Axial slice 63 of 103 of a chest CT (slice 1 is the lowest), reconstructed with the FC01 kernel at 135 kVp; 3.00 mm slice thickness and 378 mm image width.
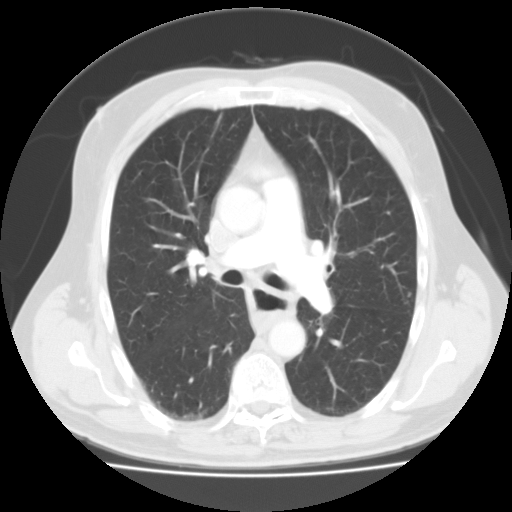
Pulmonary nodule at left=407, top=291, right=412, bottom=297 (box = that reader's outline on this slice), outlined by one of the four readers; longest diameter on this slice 5.8 mm. Ratings by that reader, for the whole nodule: texture 4/5; margin 3/5; sphericity 4/5; calcification absent; internal structure soft tissue; subtlety 4/5; malignancy likelihood 3/5. Scale key (1–5): texture non-solid→solid, margin indistinct→circumscribed, sphericity linear→round, subtlety extremely subtle→obvious, malignancy likelihood highly unlikely→highly suspicious of cancer. Box edges are in pixels from the top-left corner of the image.